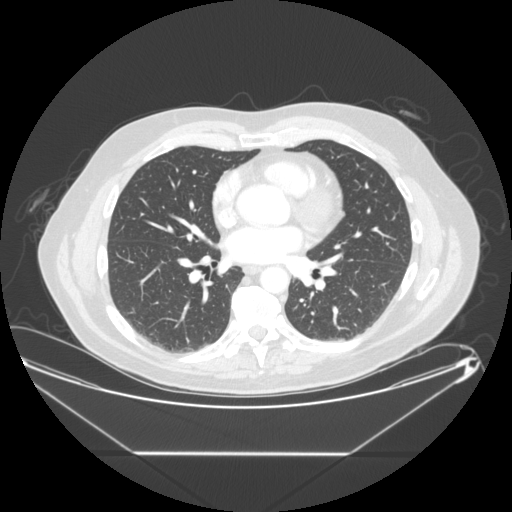
This is axial slice 126 of 265 (slice 1 is the lowest) of a chest CT; the image is 452 mm wide and the slice is 1.25 mm thick. None of the four readers outlined a nodule of 3 mm or more on this slice.
Tube voltage 120 kVp; convolution kernel STANDARD.